Chest CT, axial plane, 120 kVp, kernel B50f. Slice 592/733 from the bottom of the scan; thickness 0.60 mm; image width 326 mm.
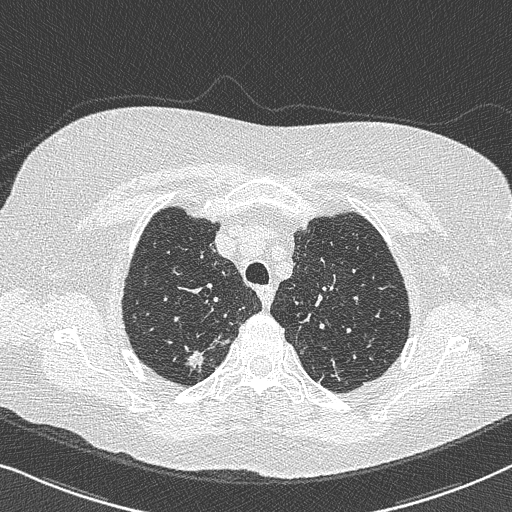
Pulmonary nodule at left=183, top=348, right=205, bottom=376 (box = the union of the readers' outlines on this slice), outlined by all four readers; longest diameter on this slice 14.6 mm on average over the four outlines (11.3–18.8 mm). Ratings, by the readers' most common answer with dissent counted, for the whole nodule: texture 5/5 (solid) by three of four readers; the rest gave 4/5 (one); margin 3/5 by two of four readers; the rest gave 1/5 (indistinct) (one), 4/5 (one); sphericity 3/5 (ovoid) by two of four readers; the rest gave 2/5 (one), 5/5 (round) (one); calcification absent from all four readers; internal structure soft tissue from all four readers; most readers (three of four) put subtlety at 5/5, others 4/5 (one); malignancy likelihood 4/5 by three of four readers; the rest gave 5/5 (one). Scale key (1–5): texture non-solid→solid, margin indistinct→circumscribed, sphericity linear→round, subtlety extremely subtle→obvious, malignancy likelihood highly unlikely→highly suspicious of cancer. Box edges are in pixels from the top-left corner of the image.